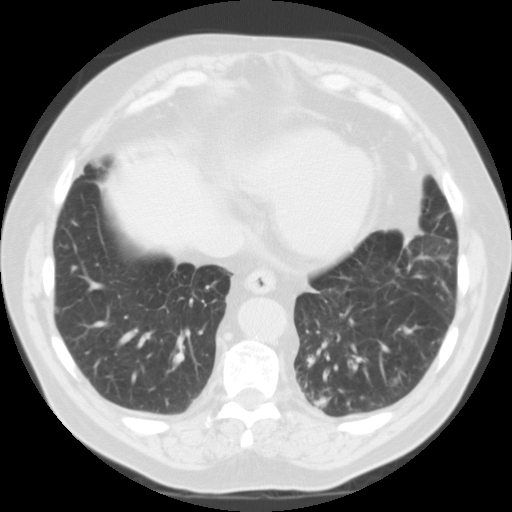
Axial slice 41 of 115 of a chest CT (slice 1 is the lowest), reconstructed with the FC01 kernel at 135 kVp; 3.00 mm slice thickness and 369 mm image width.
Pulmonary nodule, outlined by two of the four readers. Box on this slice left=437, top=338, right=441, bottom=344, the union of the readers' outlines on this slice; longest diameter on this slice 4.6–4.8 mm across the two outlines. The readers' ratings, as ranges where they differ, for the whole nodule: texture from 3/5 (part-solid) to 4/5 across the two readers; margin from 3/5 to 4/5 across the two readers; sphericity from 3/5 (ovoid) to 4/5 across the two readers; calcification absent, both readers agreeing; internal structure soft tissue, both readers agreeing; subtlety 4/5 from both readers; malignancy likelihood 2–3/5 (the readers disagree). Scale key (1–5): texture non-solid→solid, margin indistinct→circumscribed, sphericity linear→round, subtlety extremely subtle→obvious, malignancy likelihood highly unlikely→highly suspicious of cancer. Box edges are in pixels from the top-left corner of the image.